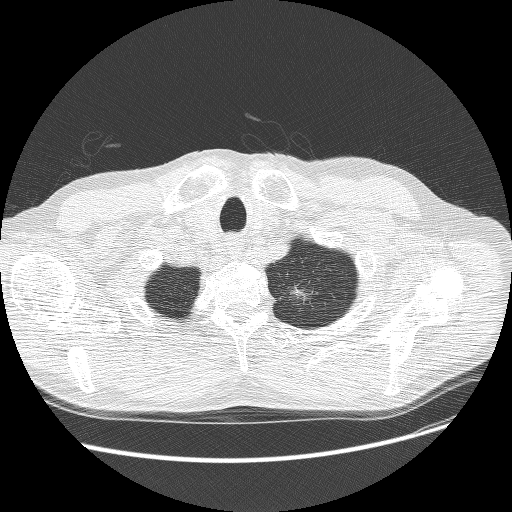
Axial chest CT slice 249 of 268 (counted from the lowest slice); tube voltage 120 kVp, convolution kernel BONE; slices 1.25 mm thick, image width 380 mm.
Pulmonary nodule outlined by three of the four readers; box left=285, top=282, right=318, bottom=306 (the union of the readers' outlines on this slice); median longest diameter on this slice 22.6 mm (readers' outlines 15.6–24.7 mm). Median ratings and the readers' spread, for the whole nodule: texture 3/5 (part-solid), all three readers agreeing; margin 1/5 (indistinct), all three readers agreeing; median sphericity 3/5 (ovoid) (readers ranged 3/5 (ovoid) to 4/5); calcification absent, all three readers agreeing; internal structure soft tissue from all three readers; subtlety 5/5 at the median of three readers, spread 4–5; malignancy likelihood 4/5 at the median of three readers, spread 4–5. Scale key (1–5): texture non-solid→solid, margin indistinct→circumscribed, sphericity linear→round, subtlety extremely subtle→obvious, malignancy likelihood highly unlikely→highly suspicious of cancer. Box edges are in pixels from the top-left corner of the image.